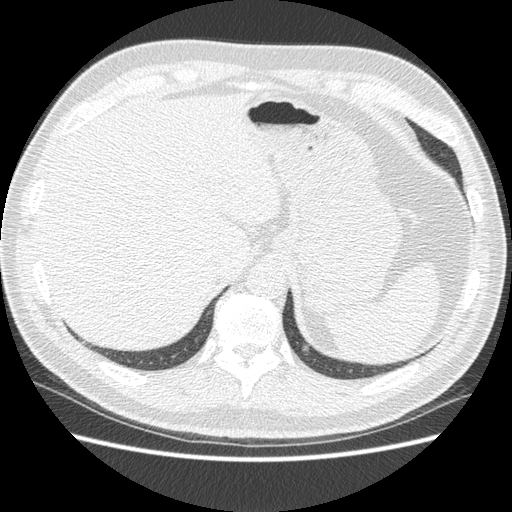
One axial slice (101 of 477, counting up from the lowest) of a chest CT acquired at 120 kVp with the STANDARD kernel; the image is 360 mm wide and the slice is 1.25 mm thick.
Pulmonary nodule outlined by all four readers, three of them on this slice; box left=301, top=344, right=310, bottom=352 (the union of the readers' outlines on this slice); longest diameter on this slice 6.0–7.0 mm across the three outlines. Ratings across the readers, for the whole nodule: texture 5/5 (solid) from all four readers; margin from 4/5 to 5/5 (circumscribed) across the four readers; sphericity from 3/5 (ovoid) to 5/5 (round) across the four readers; calcification split among the readers: solid calcification (one), non-central calcification (one), central calcification (one), absent (one); internal structure soft tissue from all four readers; subtlety 3–5/5 (the readers disagree); malignancy likelihood 1–2/5 (the readers disagree). Scale key (1–5): texture non-solid→solid, margin indistinct→circumscribed, sphericity linear→round, subtlety extremely subtle→obvious, malignancy likelihood highly unlikely→highly suspicious of cancer. Box edges are in pixels from the top-left corner of the image.